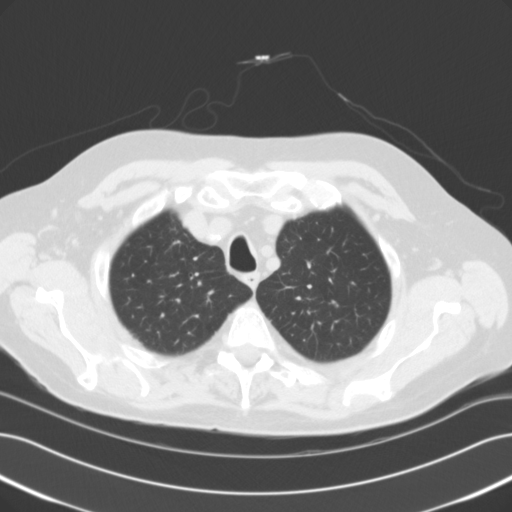
Axial chest CT slice 100 of 118 (counted from the lowest slice); tube voltage 120 kVp, convolution kernel B31f; slices 3.00 mm thick, image width 362 mm.
Pulmonary nodule at left=195, top=315, right=198, bottom=317 (box = the union of the readers' outlines on this slice), outlined by two of the four readers; longest diameter on this slice 2.5 mm on average over the two outlines (2.5 mm). Ratings, by the readers' most common answer with dissent counted, for the whole nodule: texture 5/5 (solid), both readers agreeing; margin split among the readers: 4/5 (one), 5/5 (circumscribed) (one); sphericity split among the readers: 2/5 (one), 4/5 (one); calcification solid calcification, both readers agreeing; internal structure soft tissue, both readers agreeing; subtlety split among the readers: 1/5 (one), 5/5 (one); malignancy likelihood 1/5, both readers agreeing. Scale key (1–5): texture non-solid→solid, margin indistinct→circumscribed, sphericity linear→round, subtlety extremely subtle→obvious, malignancy likelihood highly unlikely→highly suspicious of cancer. Box edges are in pixels from the top-left corner of the image.